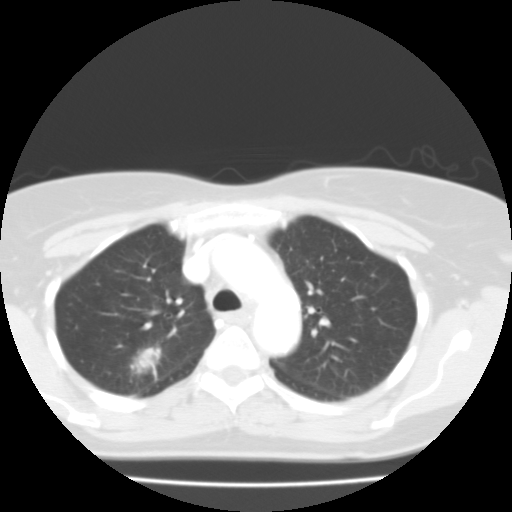
Axial chest CT slice 70 of 99 (counted from the lowest slice); tube voltage 135 kVp, convolution kernel FC01; slices 3.00 mm thick, image width 300 mm.
Pulmonary nodule, outlined by all four readers. Box on this slice left=129, top=342, right=164, bottom=377, the union of the readers' outlines on this slice; median longest diameter on this slice 21.2 mm (readers' outlines 19.8–25.3 mm). Ratings, median across the readers with their spread, for the whole nodule: texture 5/5 (solid), all four readers agreeing; margin 4/5 at the median of four readers, spread 4/5 to 5/5 (circumscribed); sphericity 4.5/5 at the median of four readers, spread 4/5 to 5/5 (round); calcification absent, all four readers agreeing; internal structure soft tissue, all four readers agreeing; median subtlety 5/5 (readers ranged 3–5); malignancy likelihood 4/5 at the median of four readers, spread 2–5. Scale key (1–5): texture non-solid→solid, margin indistinct→circumscribed, sphericity linear→round, subtlety extremely subtle→obvious, malignancy likelihood highly unlikely→highly suspicious of cancer. Box edges are in pixels from the top-left corner of the image.